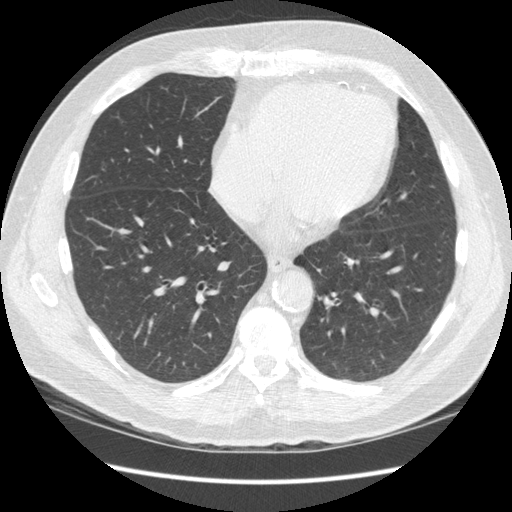
Slice 98/369 of a chest CT, counting up from the lowest; image width 360 mm, slice thickness 1.25 mm. This slice carries no reader outline of a nodule 3 mm or larger.
Acquired at 120 kVp and reconstructed with the STANDARD kernel.